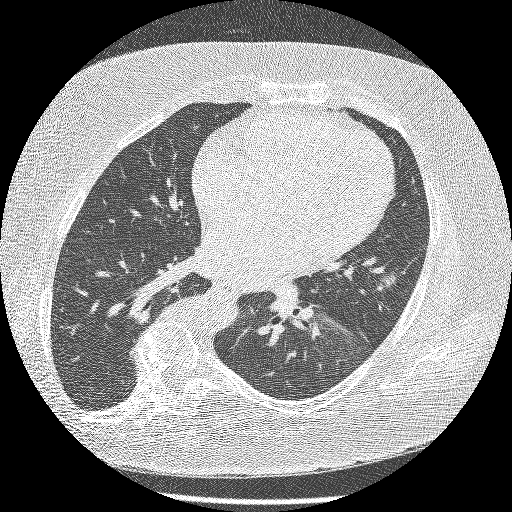
Axial chest CT slice 95 of 195 (counted from the lowest slice); 1.25 mm thick, image width 330 mm. Pulmonary nodule outlined by two of the four readers, one of them on this slice; box left=385, top=274, right=396, bottom=285 (the one reader's outline on this slice); longest diameter on this slice 9.2 mm. Ratings across the readers, for the whole nodule: texture from 4/5 to 5/5 (solid) across the two readers; margin from 2/5 to 3/5 across the two readers; sphericity from 2/5 to 3/5 (ovoid) across the two readers; calcification absent, both readers agreeing; internal structure soft tissue, both readers agreeing; subtlety from 2/5 to 3/5 across the two readers; malignancy likelihood 3/5, both readers agreeing. Scale key (1–5): texture non-solid→solid, margin indistinct→circumscribed, sphericity linear→round, subtlety extremely subtle→obvious, malignancy likelihood highly unlikely→highly suspicious of cancer. Box edges are in pixels from the top-left corner of the image.
Acquired at 120 kVp and reconstructed with the BONE kernel.